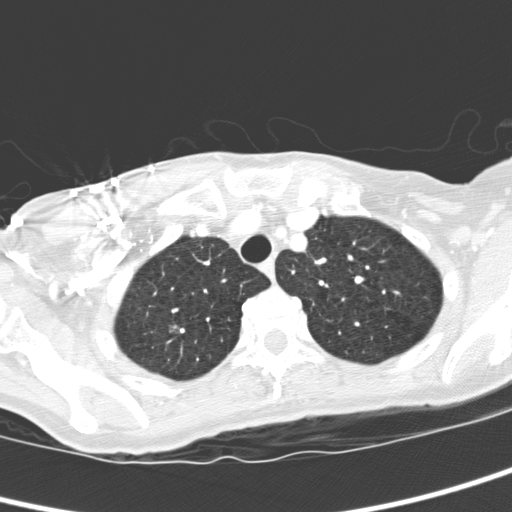
Chest CT, axial plane, 120 kVp, kernel D. Slice 271/321 from the bottom of the scan; thickness 2.00 mm; image width 285 mm.
Pulmonary nodule, outlined by all four readers, three of them on this slice. Box on this slice left=168, top=324, right=179, bottom=333, the union of the readers' outlines on this slice; median longest diameter on this slice 5.9 mm (readers' outlines 5.5–6.5 mm). Median ratings and the readers' spread, for the whole nodule: texture 5/5 (solid), all four readers agreeing; median margin 5/5 (circumscribed) (readers ranged 4/5 to 5/5 (circumscribed)); sphericity 4/5 at the median of four readers, spread 3/5 (ovoid) to 4/5; calcification absent from all four readers; internal structure soft tissue, all four readers agreeing; median subtlety 4.5/5 (readers ranged 4–5); median malignancy likelihood 3.5/5 (readers ranged 3–5). Scale key (1–5): texture non-solid→solid, margin indistinct→circumscribed, sphericity linear→round, subtlety extremely subtle→obvious, malignancy likelihood highly unlikely→highly suspicious of cancer. Box edges are in pixels from the top-left corner of the image.